Axial slice 32 of 145 of a chest CT (slice 1 is the lowest), reconstructed with the STANDARD kernel at 120 kVp; 2.50 mm slice thickness and 400 mm image width.
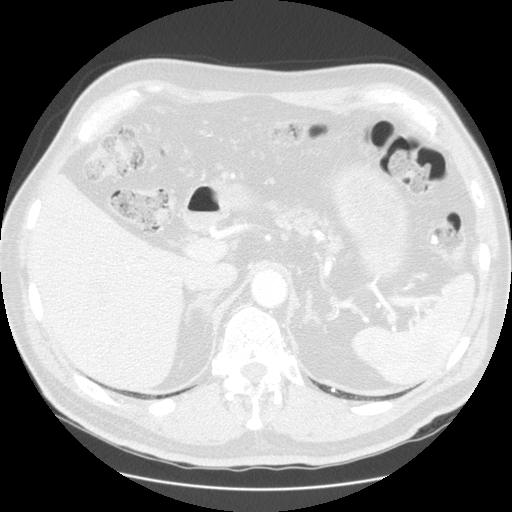
Pulmonary nodule outlined by two of the four readers; box left=331, top=388, right=335, bottom=392 (the union of the readers' outlines on this slice); the two outlines give a longest diameter on this slice between 3.2 and 3.9 mm. The readers' ratings, as ranges where they differ, for the whole nodule: texture 5/5 (solid), both readers agreeing; margin 5/5 (circumscribed) from both readers; sphericity 5/5 (round), both readers agreeing; calcification solid calcification from both readers; internal structure soft tissue from both readers; subtlety rated between 3 and 4 out of 5 by the two readers; malignancy likelihood 1/5, both readers agreeing. Scale key (1–5): texture non-solid→solid, margin indistinct→circumscribed, sphericity linear→round, subtlety extremely subtle→obvious, malignancy likelihood highly unlikely→highly suspicious of cancer. Box edges are in pixels from the top-left corner of the image.